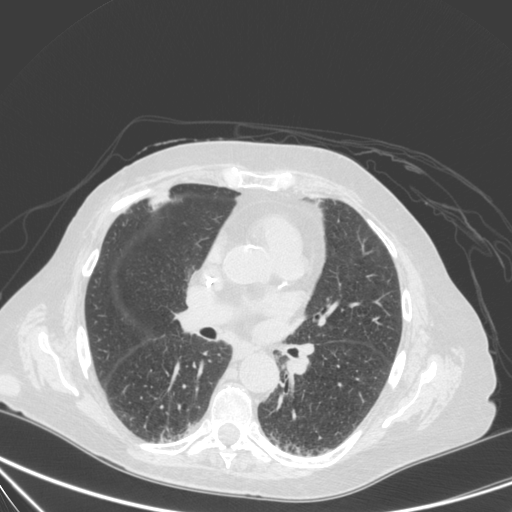
Axial slice 173 of 350 of a chest CT (slice 1 is the lowest), reconstructed with the C kernel at 120 kVp; 1.50 mm slice thickness and 371 mm image width.
Pulmonary nodule at left=149, top=192, right=169, bottom=210 (box = that reader's outline on this slice), outlined by one of the four readers; longest diameter on this slice 17.5 mm. Ratings by that reader, for the whole nodule: texture 5/5 (solid); margin 4/5; sphericity 2/5; calcification absent; internal structure soft tissue; subtlety 5/5; malignancy likelihood 4/5. Scale key (1–5): texture non-solid→solid, margin indistinct→circumscribed, sphericity linear→round, subtlety extremely subtle→obvious, malignancy likelihood highly unlikely→highly suspicious of cancer. Box edges are in pixels from the top-left corner of the image.